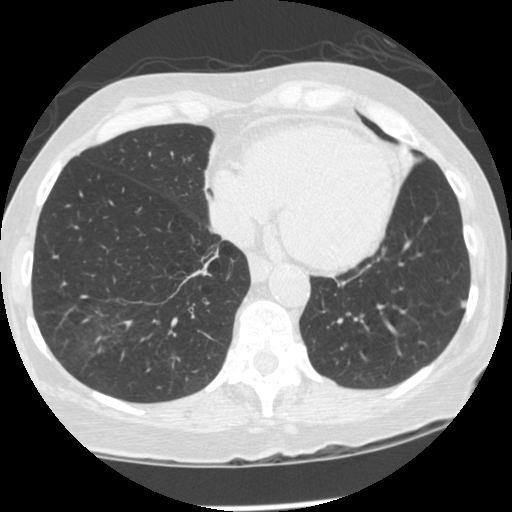
Axial chest CT slice 117 of 474 (counted from the lowest slice); tube voltage 120 kVp, convolution kernel STANDARD; slices 1.25 mm thick, image width 320 mm.
Pulmonary nodule, outlined by three of the four readers. Box on this slice left=460, top=299, right=466, bottom=309, the union of the readers' outlines on this slice; median longest diameter on this slice 5.9 mm (readers' outlines 5.8–6.7 mm). Ratings, median across the readers with their spread, for the whole nodule: texture 4/5 at the median of three readers, spread 4/5 to 5/5 (solid); median margin 4/5 (readers ranged 3/5 to 5/5 (circumscribed)); sphericity 3/5 (ovoid) at the median of three readers, spread 2/5 to 4/5; calcification absent, all three readers agreeing; internal structure soft tissue, all three readers agreeing; median subtlety 4/5 (readers ranged 3–5); malignancy likelihood 2/5 at the median of three readers, spread 2–3. Scale key (1–5): texture non-solid→solid, margin indistinct→circumscribed, sphericity linear→round, subtlety extremely subtle→obvious, malignancy likelihood highly unlikely→highly suspicious of cancer. Box edges are in pixels from the top-left corner of the image.